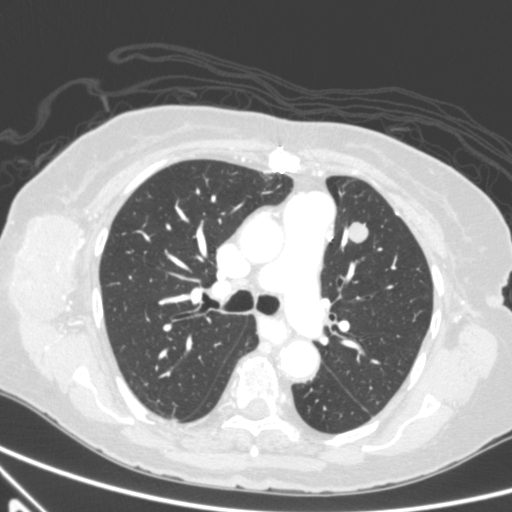
Axial chest CT slice 366 of 590 (counted from the lowest slice); tube voltage 120 kVp, convolution kernel B; slices 0.90 mm thick, image width 321 mm.
Pulmonary nodule, outlined by all four readers. Box on this slice left=347, top=221, right=369, bottom=244, the union of the readers' outlines on this slice; median longest diameter on this slice 14.5 mm (readers' outlines 14.1–16.0 mm). Ratings, median across the readers with their spread, for the whole nodule: texture 5/5 (solid), all four readers agreeing; margin 4/5 at the median of four readers, spread 3/5 to 5/5 (circumscribed); sphericity 3.5/5 at the median of four readers, spread 3/5 (ovoid) to 4/5; calcification absent from all four readers; internal structure soft tissue, all four readers agreeing; median subtlety 5/5 (readers ranged 4–5); median malignancy likelihood 4/5 (readers ranged 3–5). Scale key (1–5): texture non-solid→solid, margin indistinct→circumscribed, sphericity linear→round, subtlety extremely subtle→obvious, malignancy likelihood highly unlikely→highly suspicious of cancer. Box edges are in pixels from the top-left corner of the image.